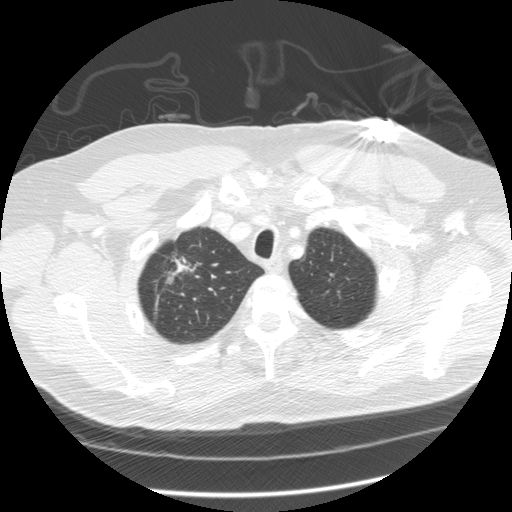
Axial chest CT slice 266 of 305 (counted from the lowest slice); tube voltage 120 kVp, convolution kernel STANDARD; slices 1.25 mm thick, image width 375 mm.
Pulmonary nodule at left=164, top=258, right=193, bottom=284 (box = the union of the readers' outlines on this slice), outlined by three of the four readers; longest diameter on this slice 19.1 mm on average over the three outlines (12.8–23.9 mm). Ratings, by the readers' most common answer with dissent counted, for the whole nodule: texture split among the readers: 3/5 (part-solid) (one), 4/5 (one), 5/5 (solid) (one); margin split among the readers: 1/5 (indistinct) (one), 3/5 (one), 4/5 (one); most readers (two of three) put sphericity at 3/5 (ovoid), others 2/5 (one); calcification absent from all three readers; internal structure soft tissue, all three readers agreeing; subtlety 5/5, all three readers agreeing; malignancy likelihood 5/5, all three readers agreeing. Scale key (1–5): texture non-solid→solid, margin indistinct→circumscribed, sphericity linear→round, subtlety extremely subtle→obvious, malignancy likelihood highly unlikely→highly suspicious of cancer. Box edges are in pixels from the top-left corner of the image.